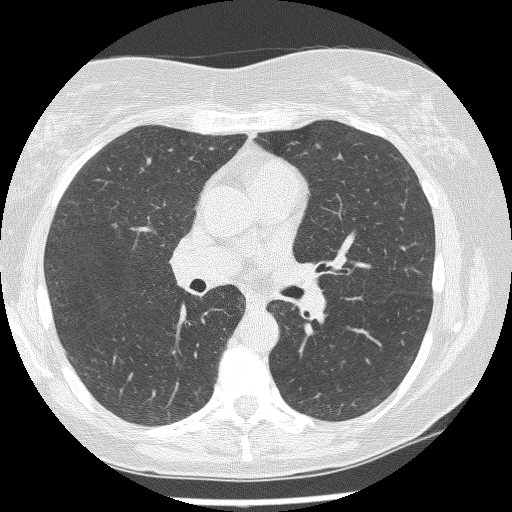
Axial chest CT slice 164 of 270 (counted from the lowest slice); 1.25 mm thick, image width 309 mm. No nodule of 3 mm or larger was outlined by any of the four readers on this slice.
Tube voltage 120 kVp; convolution kernel BONE.